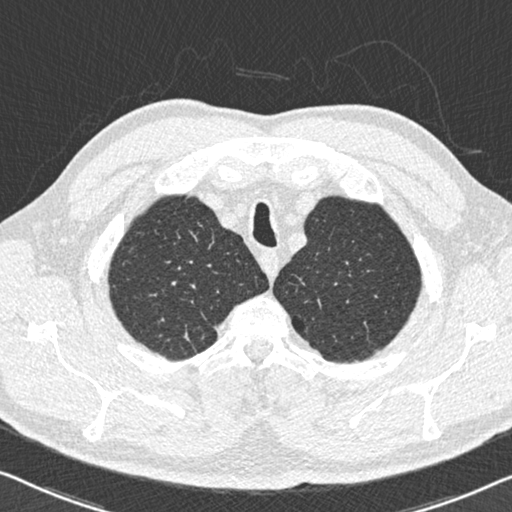
Axial chest CT slice 501 of 558 (counted from the lowest slice); 0.75 mm thick, image width 332 mm. Pulmonary nodule outlined by all four readers, three of them on this slice; box left=183, top=331, right=191, bottom=342 (the union of the readers' outlines on this slice); longest diameter on this slice 1.8–7.6 mm across the three outlines. Ratings across the readers, for the whole nodule: texture from 4/5 to 5/5 (solid) across the four readers; margin from 4/5 to 5/5 (circumscribed) across the four readers; sphericity from 2/5 to 5/5 (round) across the four readers; calcification: absent (three), solid calcification (one); internal structure soft tissue, all four readers agreeing; subtlety from 3/5 to 5/5 across the four readers; malignancy likelihood rated between 1 and 3 out of 5 by the four readers. Scale key (1–5): texture non-solid→solid, margin indistinct→circumscribed, sphericity linear→round, subtlety extremely subtle→obvious, malignancy likelihood highly unlikely→highly suspicious of cancer. Box edges are in pixels from the top-left corner of the image.
Scan settings: 120 kVp, B30f reconstruction kernel.